Axial slice 47 of 109 of a chest CT (slice 1 is the lowest), reconstructed with the FC01 kernel at 135 kVp; 3.00 mm slice thickness and 369 mm image width.
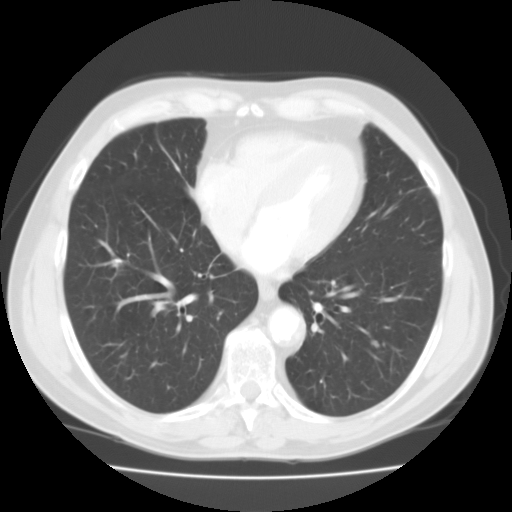
Pulmonary nodule, outlined by two of the four readers. Box on this slice left=372, top=341, right=379, bottom=347, the union of the readers' outlines on this slice; longest diameter on this slice 6.2 mm on average over the two outlines (5.8–6.6 mm). Ratings, by the readers' most common answer with dissent counted, for the whole nodule: texture 5/5 (solid) from both readers; margin 4/5 from both readers; sphericity split among the readers: 2/5 (one), 3/5 (ovoid) (one); calcification absent from both readers; internal structure soft tissue from both readers; subtlety split among the readers: 3/5 (one), 4/5 (one); malignancy likelihood split among the readers: 2/5 (one), 3/5 (one). Scale key (1–5): texture non-solid→solid, margin indistinct→circumscribed, sphericity linear→round, subtlety extremely subtle→obvious, malignancy likelihood highly unlikely→highly suspicious of cancer. Box edges are in pixels from the top-left corner of the image.